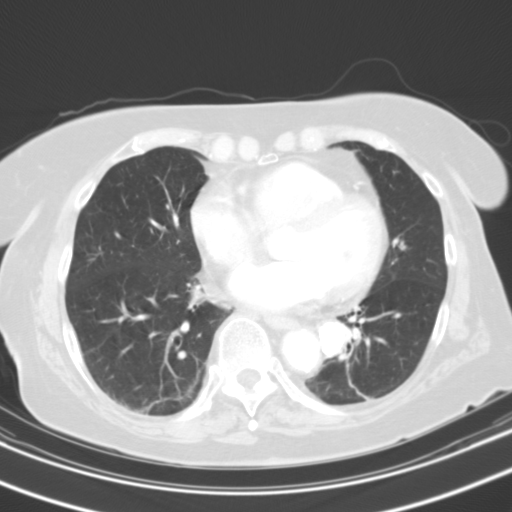
Axial slice 47 of 109 of a chest CT (slice 1 is the lowest), reconstructed with the B31s kernel at 130 kVp; 3.00 mm slice thickness and 322 mm image width.
Pulmonary nodule outlined by all four readers; box left=189, top=285, right=205, bottom=308 (the union of the readers' outlines on this slice); median longest diameter on this slice 11.7 mm (readers' outlines 9.4–15.2 mm). Ratings, median across the readers with their spread, for the whole nodule: texture 5/5 (solid) from all four readers; margin 4/5 at the median of four readers, spread 2/5 to 5/5 (circumscribed); median sphericity 5/5 (round) (readers ranged 4/5 to 5/5 (round)); calcification absent, all four readers agreeing; internal structure soft tissue from all four readers; subtlety 5/5 at the median of four readers, spread 3–5; malignancy likelihood 4.5/5 at the median of four readers, spread 3–5. Scale key (1–5): texture non-solid→solid, margin indistinct→circumscribed, sphericity linear→round, subtlety extremely subtle→obvious, malignancy likelihood highly unlikely→highly suspicious of cancer. Box edges are in pixels from the top-left corner of the image.